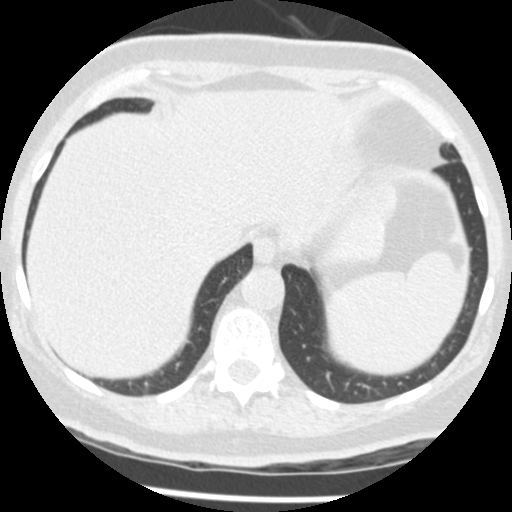
Axial chest CT slice 100 of 433 (counted from the lowest slice); 1.25 mm thick, image width 280 mm. Pulmonary nodule outlined by two of the four readers; box left=469, top=247, right=473, bottom=252 (the union of the readers' outlines on this slice); longest diameter on this slice 2.8 mm on average over the two outlines (2.7–2.9 mm). Ratings, by the readers' most common answer with dissent counted, for the whole nodule: texture 5/5 (solid), both readers agreeing; margin 5/5 (circumscribed), both readers agreeing; sphericity 5/5 (round), both readers agreeing; calcification solid calcification from both readers; internal structure soft tissue from both readers; subtlety 5/5, both readers agreeing; malignancy likelihood 1/5, both readers agreeing. Scale key (1–5): texture non-solid→solid, margin indistinct→circumscribed, sphericity linear→round, subtlety extremely subtle→obvious, malignancy likelihood highly unlikely→highly suspicious of cancer. Box edges are in pixels from the top-left corner of the image.
Scan settings: 120 kVp, STANDARD reconstruction kernel.